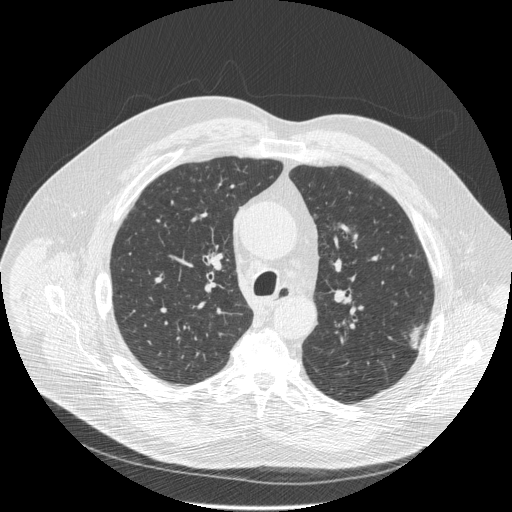
Axial slice 343 of 516 of a chest CT (slice 1 is the lowest), reconstructed with the STANDARD kernel at 120 kVp; 1.25 mm slice thickness and 420 mm image width.
Pulmonary nodule, outlined by three of the four readers. Box on this slice left=408, top=322, right=424, bottom=352, the union of the readers' outlines on this slice; longest diameter on this slice 22.8 mm on average over the three outlines (19.5–26.8 mm). Ratings, by the readers' most common answer with dissent counted, for the whole nodule: texture split among the readers: 3/5 (part-solid) (one), 4/5 (one), 5/5 (solid) (one); margin 3/5 by two of three readers; the rest gave 4/5 (one); sphericity 2/5 from all three readers; calcification absent from all three readers; internal structure soft tissue from all three readers; subtlety 5/5, all three readers agreeing; malignancy likelihood 4/5, all three readers agreeing. Scale key (1–5): texture non-solid→solid, margin indistinct→circumscribed, sphericity linear→round, subtlety extremely subtle→obvious, malignancy likelihood highly unlikely→highly suspicious of cancer. Box edges are in pixels from the top-left corner of the image.